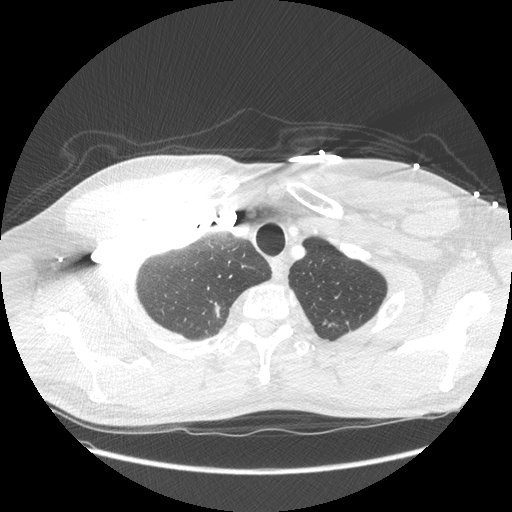
Axial chest CT slice 230 of 261 (counted from the lowest slice); 1.25 mm thick, image width 400 mm. Two pulmonary nodules on this slice, listed from the image's left to its right. (1) Pulmonary nodule outlined by all four readers; box left=214, top=302, right=221, bottom=318 (the union of the readers' outlines on this slice); longest diameter on this slice 8.7–13.1 mm across the four outlines. Ratings across the readers, for the whole nodule: texture 5/5 (solid), all four readers agreeing; margin from 3/5 to 5/5 (circumscribed) across the four readers; sphericity from 2/5 to 5/5 (round) across the four readers; calcification: absent (three), solid calcification (one); internal structure soft tissue from all four readers; subtlety from 2/5 to 5/5 across the four readers; malignancy likelihood from 1/5 to 3/5 across the four readers. (2) Pulmonary nodule outlined by one of the four readers; box left=346, top=321, right=349, bottom=326 (that reader's outline on this slice); longest diameter on this slice 4.6 mm. Ratings by that reader, for the whole nodule: texture 5/5 (solid); margin 4/5; sphericity 4/5; calcification absent; internal structure soft tissue; subtlety 2/5; malignancy likelihood 2/5. Scale key (1–5): texture non-solid→solid, margin indistinct→circumscribed, sphericity linear→round, subtlety extremely subtle→obvious, malignancy likelihood highly unlikely→highly suspicious of cancer. Box edges are in pixels from the top-left corner of the image.
Acquired at 120 kVp and reconstructed with the STANDARD kernel.